Chest CT, axial plane, 120 kVp, kernel BONE. Slice 113/257 from the bottom of the scan; thickness 1.25 mm; image width 321 mm.
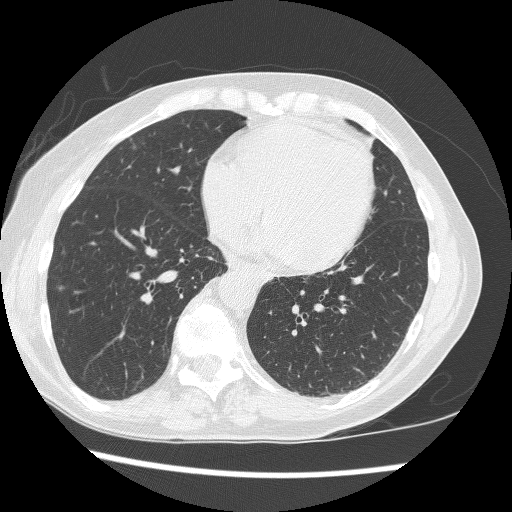
Pulmonary nodule outlined by one of the four readers; box left=56, top=286, right=64, bottom=292 (that reader's outline on this slice); longest diameter on this slice 5.6 mm. Ratings by that reader, for the whole nodule: texture 3/5 (part-solid); margin 4/5; sphericity 3/5 (ovoid); calcification absent; internal structure soft tissue; subtlety 3/5; malignancy likelihood 4/5. Scale key (1–5): texture non-solid→solid, margin indistinct→circumscribed, sphericity linear→round, subtlety extremely subtle→obvious, malignancy likelihood highly unlikely→highly suspicious of cancer. Box edges are in pixels from the top-left corner of the image.